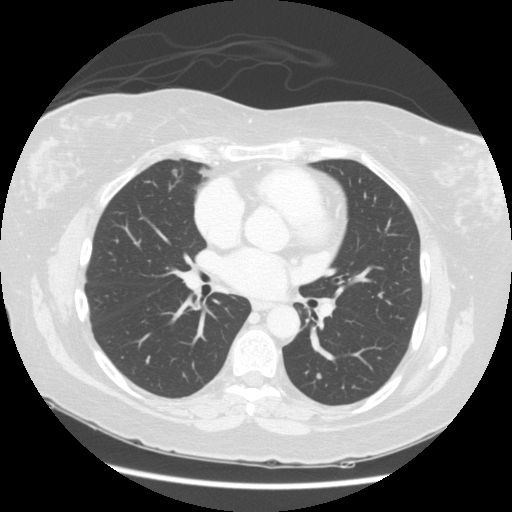
Chest CT, axial plane, 140 kVp, kernel STANDARD. Slice 67/123 from the bottom of the scan; thickness 2.50 mm; image width 360 mm.
Pulmonary nodule outlined by one of the four readers; box left=316, top=372, right=322, bottom=380 (that reader's outline on this slice); longest diameter on this slice 5.8 mm. That reader's ratings, for the whole nodule: texture 4/5; margin 4/5; sphericity 4/5; calcification absent; internal structure soft tissue; subtlety 4/5; malignancy likelihood 3/5. Scale key (1–5): texture non-solid→solid, margin indistinct→circumscribed, sphericity linear→round, subtlety extremely subtle→obvious, malignancy likelihood highly unlikely→highly suspicious of cancer. Box edges are in pixels from the top-left corner of the image.